One axial slice (267 of 490, counting up from the lowest) of a chest CT acquired at 120 kVp with the STANDARD kernel; the image is 280 mm wide and the slice is 1.25 mm thick.
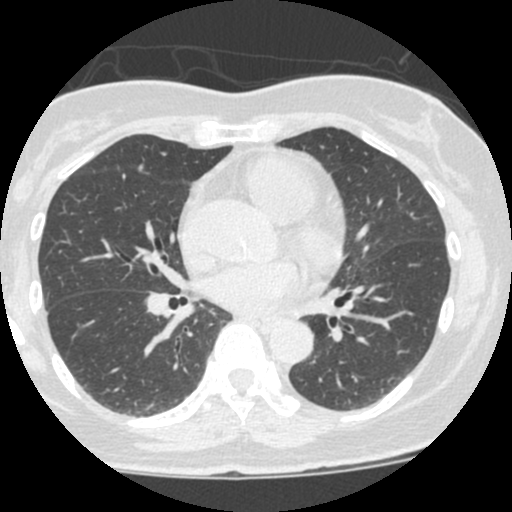
Pulmonary nodule, outlined by two of the four readers, one of them on this slice. Box on this slice left=394, top=201, right=407, bottom=218, the one reader's outline on this slice; longest diameter on this slice 9.9 mm. The readers' ratings, as ranges where they differ, for the whole nodule: texture 1/5 (non-solid), both readers agreeing; margin from 1/5 (indistinct) to 2/5 across the two readers; sphericity from 2/5 to 5/5 (round) across the two readers; calcification absent from both readers; internal structure soft tissue from both readers; subtlety rated between 1 and 5 out of 5 by the two readers; malignancy likelihood 2–3/5 (the readers disagree). Scale key (1–5): texture non-solid→solid, margin indistinct→circumscribed, sphericity linear→round, subtlety extremely subtle→obvious, malignancy likelihood highly unlikely→highly suspicious of cancer. Box edges are in pixels from the top-left corner of the image.